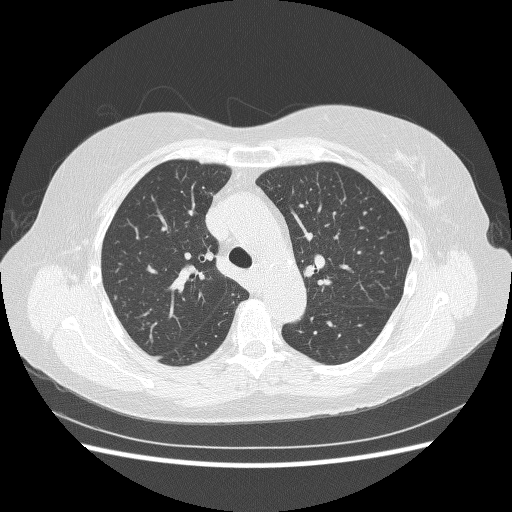
Slice 174/240 of a chest CT, counting up from the lowest; image width 360 mm, slice thickness 1.25 mm. Pulmonary nodule outlined by two of the four readers; box left=362, top=210, right=368, bottom=216 (the union of the readers' outlines on this slice); longest diameter on this slice 4.0–4.7 mm across the two outlines. Ratings across the readers, for the whole nodule: texture 5/5 (solid) from both readers; margin 4/5, both readers agreeing; sphericity from 2/5 to 3/5 (ovoid) across the two readers; calcification absent from both readers; internal structure soft tissue from both readers; subtlety rated between 1 and 2 out of 5 by the two readers; malignancy likelihood rated between 2 and 3 out of 5 by the two readers. Scale key (1–5): texture non-solid→solid, margin indistinct→circumscribed, sphericity linear→round, subtlety extremely subtle→obvious, malignancy likelihood highly unlikely→highly suspicious of cancer. Box edges are in pixels from the top-left corner of the image.
Tube voltage 120 kVp; convolution kernel BONE.